Chest CT, axial plane, 120 kVp, kernel STANDARD. Slice 176/462 from the bottom of the scan; thickness 1.25 mm; image width 380 mm.
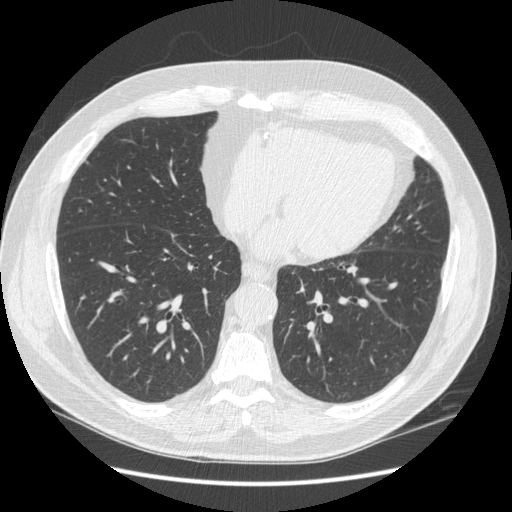
Pulmonary nodule at left=84, top=161, right=90, bottom=166 (box = the union of the readers' outlines on this slice), outlined by all four readers; median longest diameter on this slice 4.2 mm (readers' outlines 3.8–4.3 mm). Median ratings and the readers' spread, for the whole nodule: texture 5/5 (solid) from all four readers; median margin 4.5/5 (readers ranged 4/5 to 5/5 (circumscribed)); median sphericity 4.5/5 (readers ranged 2/5 to 5/5 (round)); calcification absent from all four readers; internal structure soft tissue, all four readers agreeing; subtlety 3.5/5 at the median of four readers, spread 3–4; malignancy likelihood 2.5/5 at the median of four readers, spread 1–3. Scale key (1–5): texture non-solid→solid, margin indistinct→circumscribed, sphericity linear→round, subtlety extremely subtle→obvious, malignancy likelihood highly unlikely→highly suspicious of cancer. Box edges are in pixels from the top-left corner of the image.